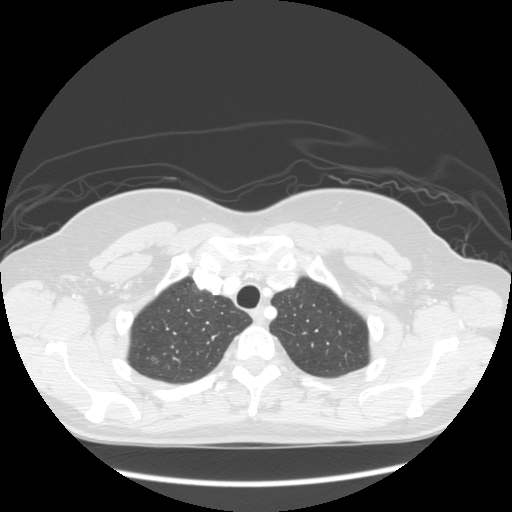
Axial chest CT slice 109 of 133 (counted from the lowest slice); tube voltage 120 kVp, convolution kernel STANDARD; slices 2.50 mm thick, image width 360 mm.
Pulmonary nodule outlined by one of the four readers; box left=152, top=357, right=158, bottom=363 (that reader's outline on this slice); longest diameter on this slice 5.5 mm. That reader's ratings, for the whole nodule: texture 4/5; margin 3/5; sphericity 5/5 (round); calcification absent; internal structure soft tissue; subtlety 1/5; malignancy likelihood 2/5. Scale key (1–5): texture non-solid→solid, margin indistinct→circumscribed, sphericity linear→round, subtlety extremely subtle→obvious, malignancy likelihood highly unlikely→highly suspicious of cancer. Box edges are in pixels from the top-left corner of the image.